Axial slice 109 of 141 of a chest CT (slice 1 is the lowest), reconstructed with the STANDARD kernel at 120 kVp; 2.50 mm slice thickness and 300 mm image width.
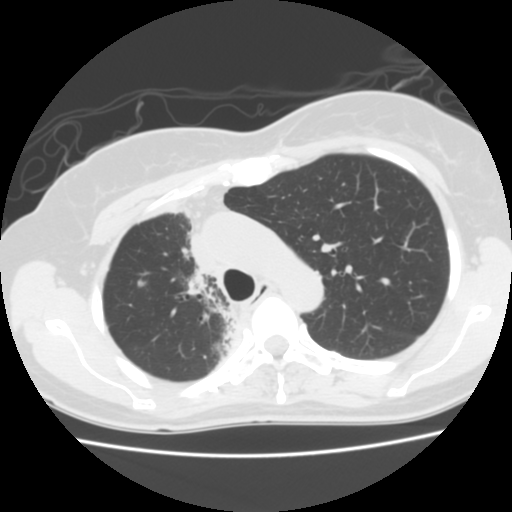
Pulmonary nodule, outlined by all four readers. Box on this slice left=137, top=278, right=148, bottom=288, the union of the readers' outlines on this slice; longest diameter on this slice 5.4–7.1 mm across the four outlines. The readers' ratings, as ranges where they differ, for the whole nodule: texture from 4/5 to 5/5 (solid) across the four readers; margin from 1/5 (indistinct) to 5/5 (circumscribed) across the four readers; sphericity from 3/5 (ovoid) to 5/5 (round) across the four readers; calcification absent, all four readers agreeing; internal structure soft tissue, all four readers agreeing; subtlety from 3/5 to 5/5 across the four readers; malignancy likelihood from 2/5 to 3/5 across the four readers. Scale key (1–5): texture non-solid→solid, margin indistinct→circumscribed, sphericity linear→round, subtlety extremely subtle→obvious, malignancy likelihood highly unlikely→highly suspicious of cancer. Box edges are in pixels from the top-left corner of the image.